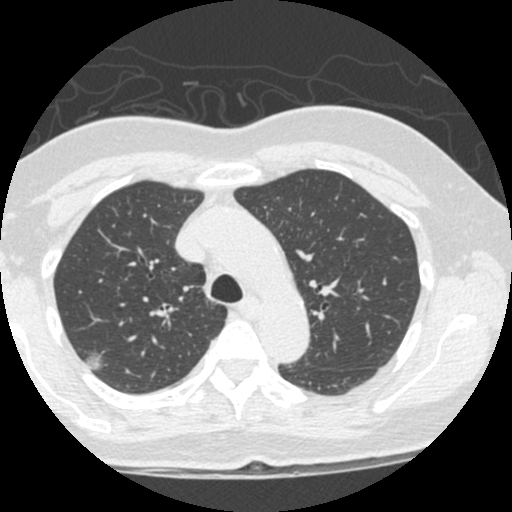
Axial slice 376 of 490 of a chest CT (slice 1 is the lowest), reconstructed with the STANDARD kernel at 120 kVp; 1.25 mm slice thickness and 280 mm image width.
Pulmonary nodule outlined by three of the four readers; box left=84, top=348, right=105, bottom=371 (the union of the readers' outlines on this slice); longest diameter on this slice 10.8–13.0 mm across the three outlines. Ratings across the readers, for the whole nodule: texture from 1/5 (non-solid) to 5/5 (solid) across the three readers; margin from 2/5 to 4/5 across the three readers; sphericity from 3/5 (ovoid) to 5/5 (round) across the three readers; calcification absent, all three readers agreeing; internal structure soft tissue from all three readers; subtlety from 1/5 to 5/5 across the three readers; malignancy likelihood 2–5/5 (the readers disagree). Scale key (1–5): texture non-solid→solid, margin indistinct→circumscribed, sphericity linear→round, subtlety extremely subtle→obvious, malignancy likelihood highly unlikely→highly suspicious of cancer. Box edges are in pixels from the top-left corner of the image.